Axial slice 98 of 145 of a chest CT (slice 1 is the lowest), reconstructed with the STANDARD kernel at 120 kVp; 2.50 mm slice thickness and 320 mm image width.
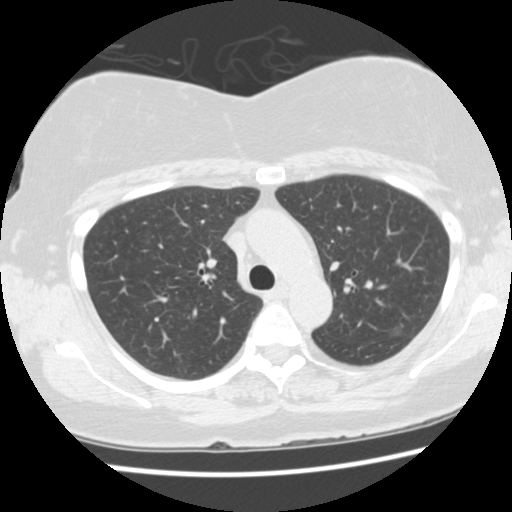
Pulmonary nodule at left=391, top=327, right=402, bottom=336 (box = that reader's outline on this slice), outlined by one of the four readers; longest diameter on this slice 8.5 mm. Ratings by that reader, for the whole nodule: texture 1/5 (non-solid); margin 1/5 (indistinct); sphericity 3/5 (ovoid); calcification absent; internal structure soft tissue; subtlety 4/5; malignancy likelihood 2/5. Scale key (1–5): texture non-solid→solid, margin indistinct→circumscribed, sphericity linear→round, subtlety extremely subtle→obvious, malignancy likelihood highly unlikely→highly suspicious of cancer. Box edges are in pixels from the top-left corner of the image.